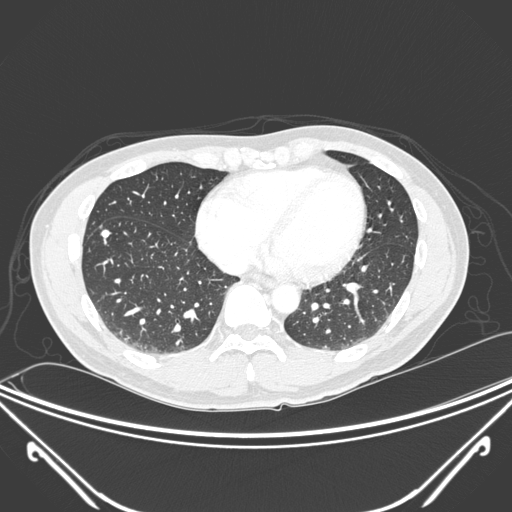
Axial slice 96 of 325 of a chest CT (slice 1 is the lowest), reconstructed with the D kernel at 120 kVp; 1.00 mm slice thickness and 400 mm image width.
Pulmonary nodule at left=99, top=229, right=110, bottom=239 (box = the union of the readers' outlines on this slice), outlined by two of the four readers; median longest diameter on this slice 8.2 mm (readers' outlines 7.0–9.4 mm). Ratings, median across the readers with their spread, for the whole nodule: texture 5/5 (solid) from both readers; median margin 4.5/5 (readers ranged 4/5 to 5/5 (circumscribed)); sphericity 4/5 from both readers; calcification absent, both readers agreeing; internal structure soft tissue, both readers agreeing; subtlety 5/5, both readers agreeing; malignancy likelihood 3.5/5 at the median of two readers, spread 3–4. Scale key (1–5): texture non-solid→solid, margin indistinct→circumscribed, sphericity linear→round, subtlety extremely subtle→obvious, malignancy likelihood highly unlikely→highly suspicious of cancer. Box edges are in pixels from the top-left corner of the image.